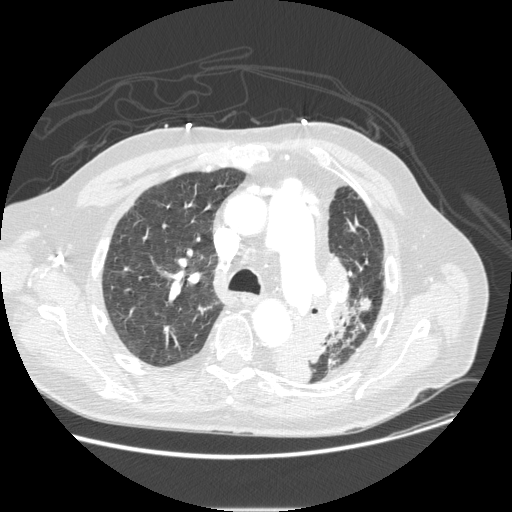
One axial slice (166 of 232, counting up from the lowest) of a chest CT acquired at 120 kVp with the STANDARD kernel; the image is 400 mm wide and the slice is 1.25 mm thick.
Pulmonary nodule outlined by all four readers; box left=354, top=296, right=372, bottom=314 (the union of the readers' outlines on this slice); median longest diameter on this slice 14.3 mm (readers' outlines 12.6–16.5 mm). Ratings, median across the readers with their spread, for the whole nodule: texture 5/5 (solid), all four readers agreeing; median margin 4.5/5 (readers ranged 4/5 to 5/5 (circumscribed)); sphericity 3/5 (ovoid), all four readers agreeing; calcification absent, all four readers agreeing; internal structure soft tissue, all four readers agreeing; subtlety 4.5/5 at the median of four readers, spread 4–5; median malignancy likelihood 3.5/5 (readers ranged 2–5). Scale key (1–5): texture non-solid→solid, margin indistinct→circumscribed, sphericity linear→round, subtlety extremely subtle→obvious, malignancy likelihood highly unlikely→highly suspicious of cancer. Box edges are in pixels from the top-left corner of the image.